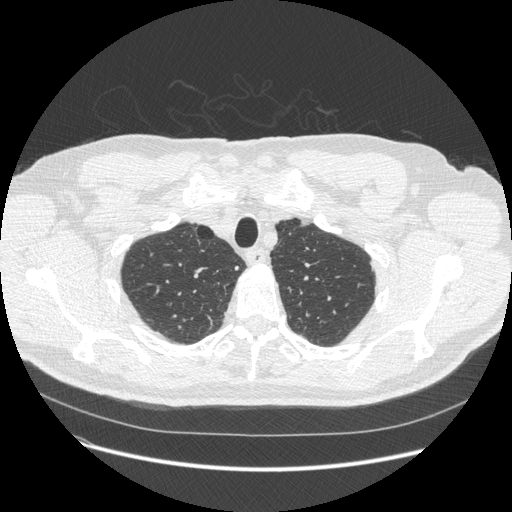
Axial chest CT slice 455 of 541 (counted from the lowest slice); tube voltage 120 kVp, convolution kernel STANDARD; slices 1.25 mm thick, image width 400 mm.
Pulmonary nodule outlined by one of the four readers; box left=234, top=266, right=239, bottom=271 (that reader's outline on this slice); longest diameter on this slice 5.0 mm. That reader's ratings, for the whole nodule: texture 5/5 (solid); margin 5/5 (circumscribed); sphericity 4/5; calcification absent; internal structure soft tissue; subtlety 4/5; malignancy likelihood 4/5. Scale key (1–5): texture non-solid→solid, margin indistinct→circumscribed, sphericity linear→round, subtlety extremely subtle→obvious, malignancy likelihood highly unlikely→highly suspicious of cancer. Box edges are in pixels from the top-left corner of the image.